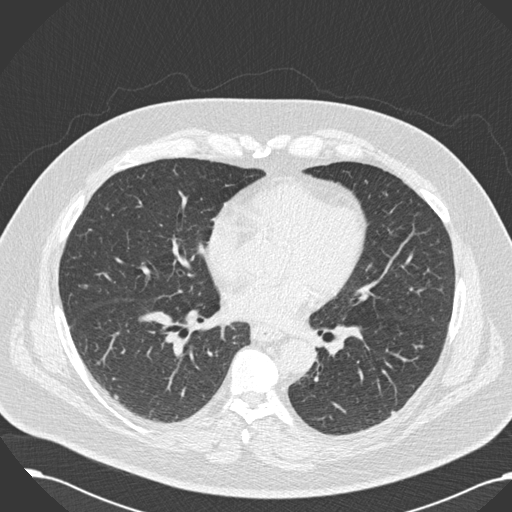
Slice 84/181 of a chest CT, counting up from the lowest; image width 390 mm, slice thickness 2.00 mm. Pulmonary nodule, outlined by one of the four readers. Box on this slice left=115, top=395, right=119, bottom=399, that reader's outline on this slice; longest diameter on this slice 4.3 mm. Ratings by that reader, for the whole nodule: texture 3/5 (part-solid); margin 2/5; sphericity 4/5; calcification absent; internal structure soft tissue; subtlety 3/5; malignancy likelihood 3/5. Scale key (1–5): texture non-solid→solid, margin indistinct→circumscribed, sphericity linear→round, subtlety extremely subtle→obvious, malignancy likelihood highly unlikely→highly suspicious of cancer. Box edges are in pixels from the top-left corner of the image.
Tube voltage 120 kVp; convolution kernel B30f.